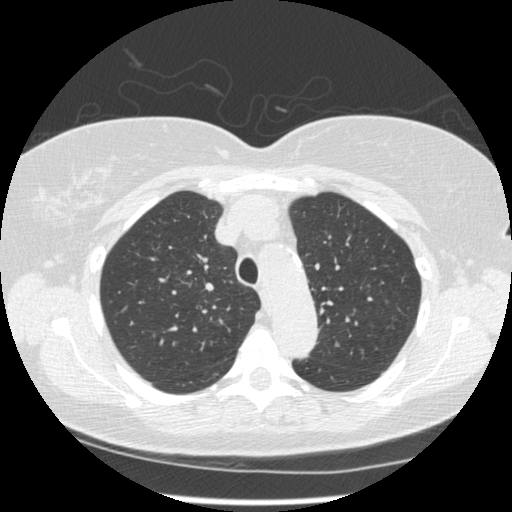
Axial chest CT slice 361 of 490 (counted from the lowest slice); tube voltage 120 kVp, convolution kernel STANDARD; slices 1.25 mm thick, image width 330 mm.
Pulmonary nodule outlined by two of the four readers; box left=384, top=299, right=389, bottom=304 (the union of the readers' outlines on this slice); longest diameter on this slice 3.7 mm on average over the two outlines (3.2–4.1 mm). The readers' prevailing ratings and who disagreed, for the whole nodule: texture 5/5 (solid), both readers agreeing; margin split among the readers: 3/5 (one), 5/5 (circumscribed) (one); sphericity split among the readers: 4/5 (one), 5/5 (round) (one); calcification absent, both readers agreeing; internal structure soft tissue from both readers; subtlety split among the readers: 3/5 (one), 5/5 (one); malignancy likelihood 3/5, both readers agreeing. Scale key (1–5): texture non-solid→solid, margin indistinct→circumscribed, sphericity linear→round, subtlety extremely subtle→obvious, malignancy likelihood highly unlikely→highly suspicious of cancer. Box edges are in pixels from the top-left corner of the image.